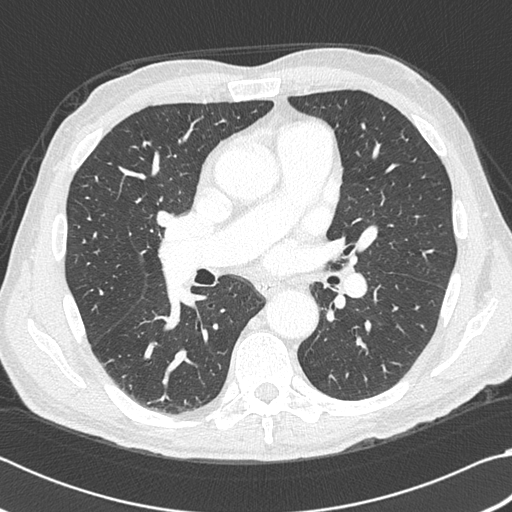
Axial chest CT slice 221 of 383 (counted from the lowest slice); tube voltage 120 kVp, convolution kernel B45f; slices 1.00 mm thick, image width 340 mm.
Pulmonary nodule at left=360, top=122, right=366, bottom=130 (box = the union of the readers' outlines on this slice), outlined by all four readers, three of them on this slice; median longest diameter on this slice 5.1 mm (readers' outlines 5.1–5.9 mm). Median ratings and the readers' spread, for the whole nodule: texture 5/5 (solid) from all four readers; margin 5/5 (circumscribed) at the median of four readers, spread 4/5 to 5/5 (circumscribed); sphericity 4.5/5 at the median of four readers, spread 3/5 (ovoid) to 5/5 (round); calcification absent from all four readers; internal structure soft tissue from all four readers; median subtlety 5/5 (readers ranged 4–5); median malignancy likelihood 2.5/5 (readers ranged 2–5). Scale key (1–5): texture non-solid→solid, margin indistinct→circumscribed, sphericity linear→round, subtlety extremely subtle→obvious, malignancy likelihood highly unlikely→highly suspicious of cancer. Box edges are in pixels from the top-left corner of the image.